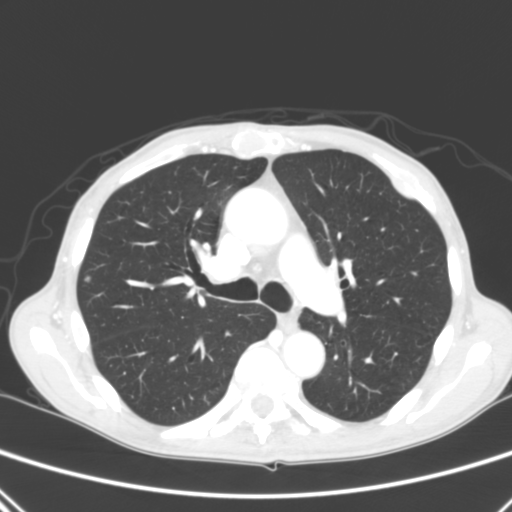
Chest CT, axial plane, 120 kVp, kernel B. Slice 181/290 from the bottom of the scan; thickness 2.00 mm; image width 327 mm.
Pulmonary nodule at left=84, top=275, right=91, bottom=282 (box = the union of the readers' outlines on this slice), outlined by three of the four readers; longest diameter on this slice 4.6–5.1 mm across the three outlines. Ratings across the readers, for the whole nodule: texture from 4/5 to 5/5 (solid) across the three readers; margin from 2/5 to 5/5 (circumscribed) across the three readers; sphericity from 3/5 (ovoid) to 5/5 (round) across the three readers; calcification absent from all three readers; internal structure soft tissue, all three readers agreeing; subtlety from 3/5 to 5/5 across the three readers; malignancy likelihood rated between 1 and 3 out of 5 by the three readers. Scale key (1–5): texture non-solid→solid, margin indistinct→circumscribed, sphericity linear→round, subtlety extremely subtle→obvious, malignancy likelihood highly unlikely→highly suspicious of cancer. Box edges are in pixels from the top-left corner of the image.